Chest CT, axial plane, 135 kVp, kernel FC01. Slice 92/115 from the bottom of the scan; thickness 3.00 mm; image width 373 mm.
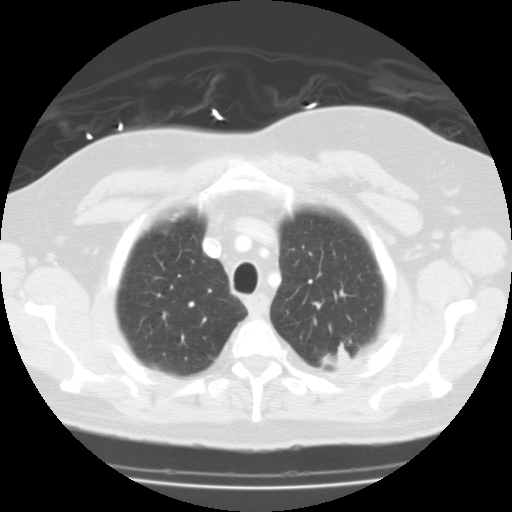
Pulmonary nodule outlined by one of the four readers; box left=320, top=342, right=353, bottom=369 (that reader's outline on this slice); longest diameter on this slice 24.2 mm. That reader's ratings, for the whole nodule: texture 5/5 (solid); margin 3/5; sphericity 2/5; calcification absent; internal structure fluid; subtlety 5/5; malignancy likelihood 3/5. Scale key (1–5): texture non-solid→solid, margin indistinct→circumscribed, sphericity linear→round, subtlety extremely subtle→obvious, malignancy likelihood highly unlikely→highly suspicious of cancer. Box edges are in pixels from the top-left corner of the image.